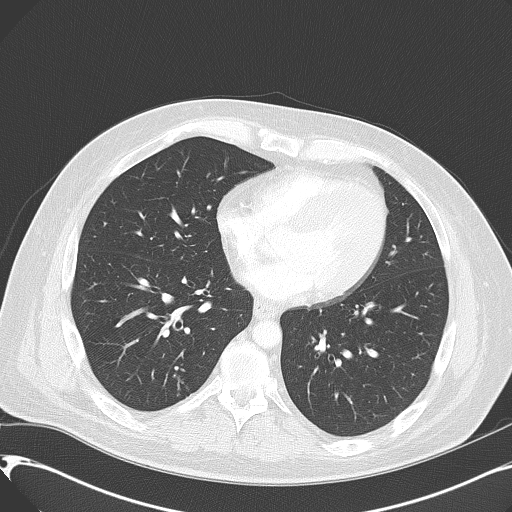
Axial slice 234 of 416 of a chest CT (slice 1 is the lowest), reconstructed with the B70f kernel at 120 kVp; 2.00 mm slice thickness and 370 mm image width.
Pulmonary nodule at left=172, top=373, right=180, bottom=380 (box = that reader's outline on this slice), outlined by one of the four readers; longest diameter on this slice 6.2 mm. That reader's ratings, for the whole nodule: texture 1/5 (non-solid); margin 2/5; sphericity 5/5 (round); calcification absent; internal structure soft tissue; subtlety 1/5; malignancy likelihood 2/5. Scale key (1–5): texture non-solid→solid, margin indistinct→circumscribed, sphericity linear→round, subtlety extremely subtle→obvious, malignancy likelihood highly unlikely→highly suspicious of cancer. Box edges are in pixels from the top-left corner of the image.